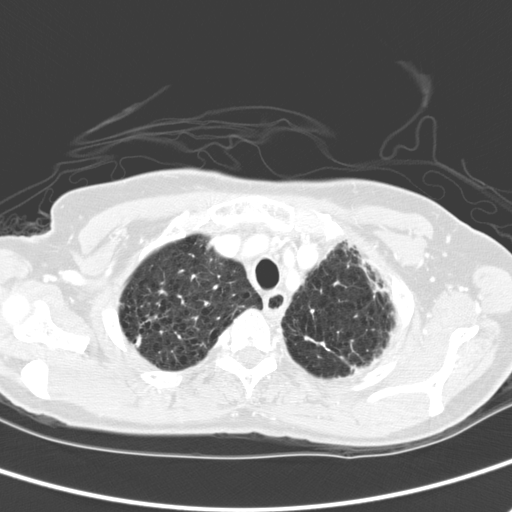
Axial slice 221 of 280 of a chest CT (slice 1 is the lowest), reconstructed with the D kernel at 120 kVp; 2.00 mm slice thickness and 314 mm image width.
Pulmonary nodule, outlined by all four readers. Box on this slice left=135, top=334, right=143, bottom=348, the union of the readers' outlines on this slice; the four outlines give a longest diameter on this slice between 6.4 and 8.8 mm. The readers' ratings, as ranges where they differ, for the whole nodule: texture from 3/5 (part-solid) to 5/5 (solid) across the four readers; margin from 1/5 (indistinct) to 5/5 (circumscribed) across the four readers; sphericity from 2/5 to 4/5 across the four readers; calcification absent from all four readers; internal structure soft tissue, all four readers agreeing; subtlety from 2/5 to 5/5 across the four readers; malignancy likelihood 3–5/5 (the readers disagree). Scale key (1–5): texture non-solid→solid, margin indistinct→circumscribed, sphericity linear→round, subtlety extremely subtle→obvious, malignancy likelihood highly unlikely→highly suspicious of cancer. Box edges are in pixels from the top-left corner of the image.